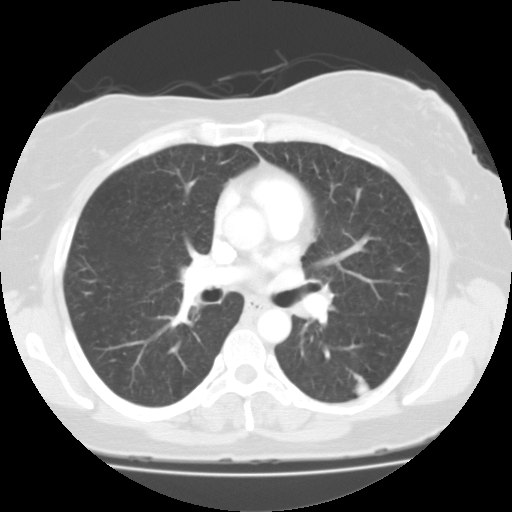
Axial chest CT slice 71 of 113 (counted from the lowest slice); tube voltage 135 kVp, convolution kernel FC01; slices 3.00 mm thick, image width 357 mm.
Pulmonary nodule at left=353, top=374, right=370, bottom=396 (box = the union of the readers' outlines on this slice), outlined by all four readers; longest diameter on this slice 14.4 mm on average over the four outlines (10.0–16.4 mm). The readers' prevailing ratings and who disagreed, for the whole nodule: most readers (three of four) put texture at 5/5 (solid), others 4/5 (one); margin 4/5 by three of four readers; the rest gave 3/5 (one); sphericity 4/5 by three of four readers; the rest gave 3/5 (ovoid) (one); calcification absent by three of four readers, central calcification (one); internal structure soft tissue, all four readers agreeing; most readers (three of four) put subtlety at 5/5, others 3/5 (one); malignancy likelihood 3/5 by three of four readers; the rest gave 1/5 (one). Scale key (1–5): texture non-solid→solid, margin indistinct→circumscribed, sphericity linear→round, subtlety extremely subtle→obvious, malignancy likelihood highly unlikely→highly suspicious of cancer. Box edges are in pixels from the top-left corner of the image.